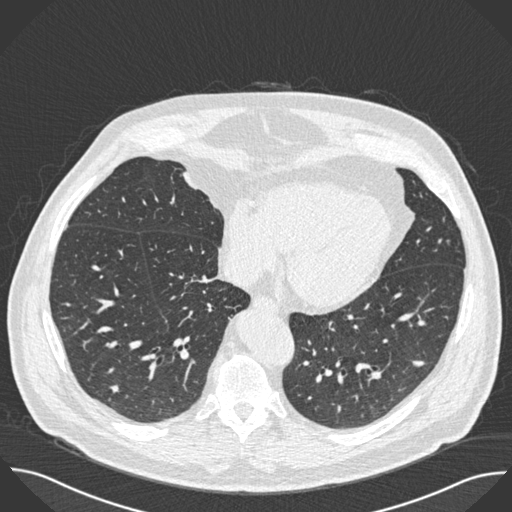
Slice 203/493 of a chest CT, counting up from the lowest; image width 390 mm, slice thickness 0.75 mm. Pulmonary nodule at left=412, top=361, right=425, bottom=367 (box = the union of the readers' outlines on this slice), outlined by all four readers; longest diameter on this slice 8.0–9.6 mm across the four outlines. Ratings across the readers, for the whole nodule: texture 5/5 (solid) from all four readers; margin from 4/5 to 5/5 (circumscribed) across the four readers; sphericity 3/5 (ovoid), all four readers agreeing; calcification: absent (three), solid calcification (one); internal structure soft tissue from all four readers; subtlety from 3/5 to 5/5 across the four readers; malignancy likelihood rated between 2 and 3 out of 5 by the four readers. Scale key (1–5): texture non-solid→solid, margin indistinct→circumscribed, sphericity linear→round, subtlety extremely subtle→obvious, malignancy likelihood highly unlikely→highly suspicious of cancer. Box edges are in pixels from the top-left corner of the image.
Tube voltage 120 kVp; convolution kernel B30f.